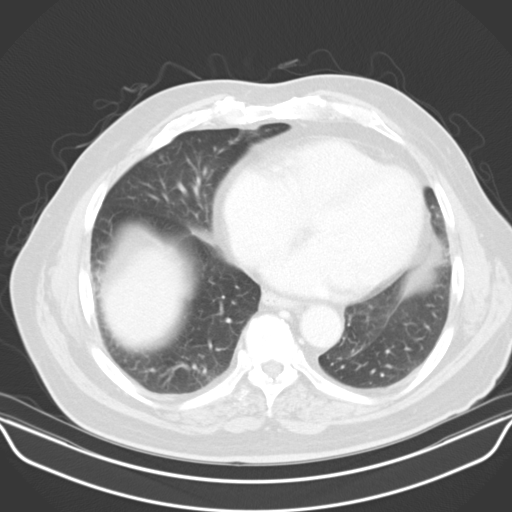
Axial slice 30 of 65 of a chest CT (slice 1 is the lowest), reconstructed with the B30s kernel at 130 kVp; 5.00 mm slice thickness and 396 mm image width.
Pulmonary nodule at left=159, top=152, right=163, bottom=159 (box = the union of the readers' outlines on this slice), outlined by three of the four readers, two of them on this slice; longest diameter on this slice 3.5–5.9 mm across the two outlines. The readers' ratings, as ranges where they differ, for the whole nodule: texture from 3/5 (part-solid) to 5/5 (solid) across the three readers; margin from 3/5 to 4/5 across the three readers; sphericity from 3/5 (ovoid) to 5/5 (round) across the three readers; calcification absent, all three readers agreeing; internal structure soft tissue from all three readers; subtlety rated between 2 and 5 out of 5 by the three readers; malignancy likelihood 2–3/5 (the readers disagree). Scale key (1–5): texture non-solid→solid, margin indistinct→circumscribed, sphericity linear→round, subtlety extremely subtle→obvious, malignancy likelihood highly unlikely→highly suspicious of cancer. Box edges are in pixels from the top-left corner of the image.